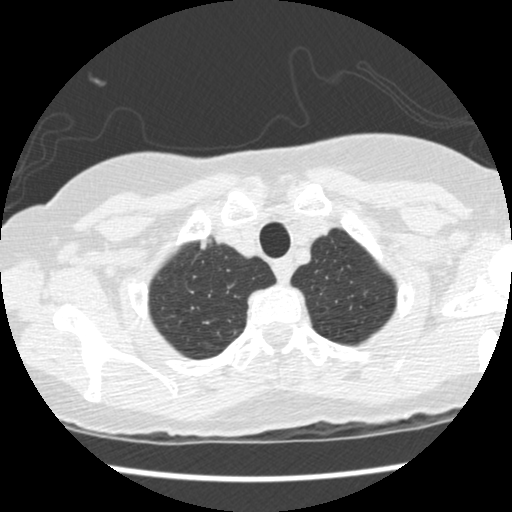
Chest CT, axial plane, 120 kVp, kernel STANDARD. Slice 409/458 from the bottom of the scan; thickness 1.25 mm; image width 300 mm.
Pulmonary nodule outlined by all four readers; box left=199, top=238, right=211, bottom=249 (the union of the readers' outlines on this slice); median longest diameter on this slice 8.3 mm (readers' outlines 7.9–8.5 mm). Median ratings and the readers' spread, for the whole nodule: median texture 5/5 (solid) (readers ranged 4/5 to 5/5 (solid)); median margin 4.5/5 (readers ranged 4/5 to 5/5 (circumscribed)); median sphericity 3.5/5 (readers ranged 3/5 (ovoid) to 5/5 (round)); calcification absent from all four readers; internal structure soft tissue from all four readers; median subtlety 4.5/5 (readers ranged 4–5); median malignancy likelihood 3.5/5 (readers ranged 2–4). Scale key (1–5): texture non-solid→solid, margin indistinct→circumscribed, sphericity linear→round, subtlety extremely subtle→obvious, malignancy likelihood highly unlikely→highly suspicious of cancer. Box edges are in pixels from the top-left corner of the image.